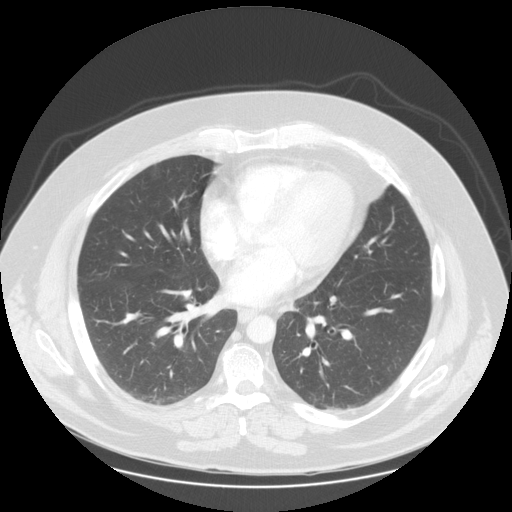
Axial chest CT slice 73 of 133 (counted from the lowest slice); tube voltage 120 kVp, convolution kernel STANDARD; slices 2.50 mm thick, image width 440 mm.
No nodule of 3 mm or larger was outlined by any of the four readers on this slice.